Axial chest CT slice 518 of 590 (counted from the lowest slice); tube voltage 120 kVp, convolution kernel B; slices 0.90 mm thick, image width 321 mm.
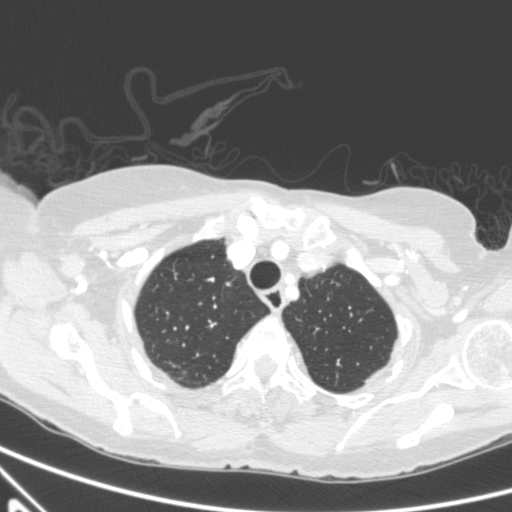
Pulmonary nodule outlined by three of the four readers, two of them on this slice; box left=182, top=371, right=187, bottom=376 (the union of the readers' outlines on this slice); longest diameter on this slice 3.3 mm on average over the two outlines (2.7–4.0 mm). The readers' prevailing ratings and who disagreed, for the whole nodule: most readers (two of three) put texture at 4/5, others 5/5 (solid) (one); margin split among the readers: 3/5 (one), 4/5 (one), 5/5 (circumscribed) (one); sphericity split among the readers: 3/5 (ovoid) (one), 4/5 (one), 5/5 (round) (one); calcification absent from all three readers; internal structure soft tissue from all three readers; subtlety 3/5 from all three readers; most readers (two of three) put malignancy likelihood at 3/5, others 2/5 (one). Scale key (1–5): texture non-solid→solid, margin indistinct→circumscribed, sphericity linear→round, subtlety extremely subtle→obvious, malignancy likelihood highly unlikely→highly suspicious of cancer. Box edges are in pixels from the top-left corner of the image.